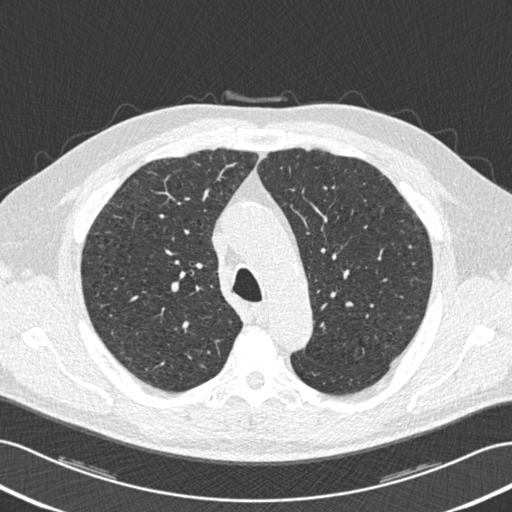
Axial chest CT slice 379 of 506 (counted from the lowest slice); tube voltage 120 kVp, convolution kernel B30f; slices 0.75 mm thick, image width 358 mm.
Pulmonary nodule, outlined by two of the four readers. Box on this slice left=408, top=245, right=412, bottom=248, the union of the readers' outlines on this slice; longest diameter on this slice 2.5 mm on average over the two outlines (2.5 mm). The readers' prevailing ratings and who disagreed, for the whole nodule: texture 5/5 (solid), both readers agreeing; margin 5/5 (circumscribed) from both readers; sphericity 5/5 (round), both readers agreeing; calcification split among the readers: solid calcification (one), absent (one); internal structure soft tissue, both readers agreeing; subtlety split among the readers: 2/5 (one), 3/5 (one); malignancy likelihood split among the readers: 1/5 (one), 2/5 (one). Scale key (1–5): texture non-solid→solid, margin indistinct→circumscribed, sphericity linear→round, subtlety extremely subtle→obvious, malignancy likelihood highly unlikely→highly suspicious of cancer. Box edges are in pixels from the top-left corner of the image.